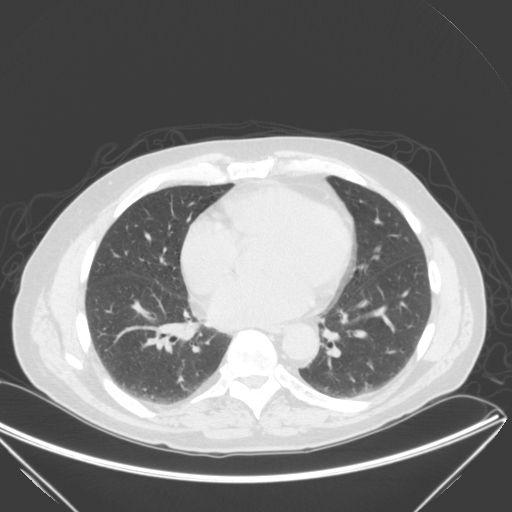
This is axial slice 99 of 280 (slice 1 is the lowest) of a chest CT; the image is 412 mm wide and the slice is 2.00 mm thick. Pulmonary nodule outlined by all four readers, three of them on this slice; box left=130, top=385, right=136, bottom=390 (the union of the readers' outlines on this slice); the three outlines give a longest diameter on this slice between 3.6 and 4.7 mm. The readers' ratings, as ranges where they differ, for the whole nodule: texture 5/5 (solid), all four readers agreeing; margin from 4/5 to 5/5 (circumscribed) across the four readers; sphericity from 4/5 to 5/5 (round) across the four readers; calcification absent, all four readers agreeing; internal structure soft tissue, all four readers agreeing; subtlety 4–5/5 (the readers disagree); malignancy likelihood rated between 3 and 5 out of 5 by the four readers. Scale key (1–5): texture non-solid→solid, margin indistinct→circumscribed, sphericity linear→round, subtlety extremely subtle→obvious, malignancy likelihood highly unlikely→highly suspicious of cancer. Box edges are in pixels from the top-left corner of the image.
Scan settings: 120 kVp, B reconstruction kernel.